Axial chest CT slice 71 of 421 (counted from the lowest slice); tube voltage 120 kVp, convolution kernel STANDARD; slices 1.25 mm thick, image width 360 mm.
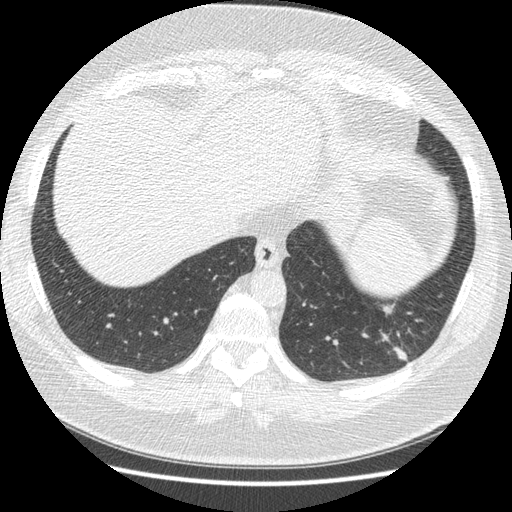
Pulmonary nodule, outlined four times (the source holds four more outlines, not used). Box on this slice left=383, top=306, right=407, bottom=360, the union of the readers' outlines on this slice; median longest diameter on this slice 12.2 mm (readers' outlines 11.1–40.6 mm). Ratings, median across the readers with their spread, for the whole nodule: texture 5/5 (solid) at the median of four readers, spread 4/5 to 5/5 (solid); median margin 4/5 (readers ranged 3/5 to 4/5); sphericity 2.5/5 at the median of four readers, spread 2/5 to 4/5; calcification absent, all four readers agreeing; internal structure soft tissue, all four readers agreeing; subtlety 5/5 at the median of four readers, spread 4–5; median malignancy likelihood 3.5/5 (readers ranged 2–5). Scale key (1–5): texture non-solid→solid, margin indistinct→circumscribed, sphericity linear→round, subtlety extremely subtle→obvious, malignancy likelihood highly unlikely→highly suspicious of cancer. Box edges are in pixels from the top-left corner of the image.